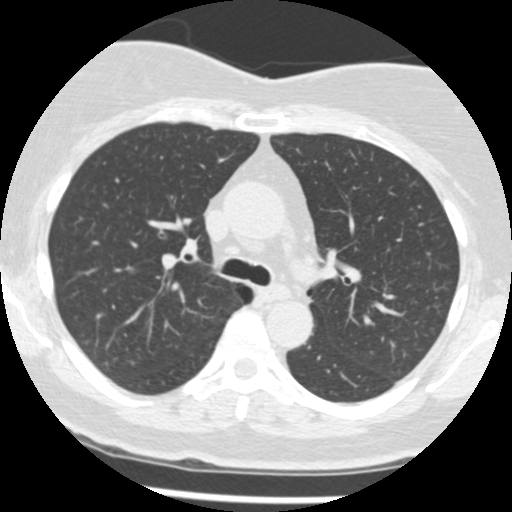
Axial slice 290 of 433 of a chest CT (slice 1 is the lowest), reconstructed with the STANDARD kernel at 120 kVp; 1.25 mm slice thickness and 280 mm image width.
The readers outlined no nodule of 3 mm or more on this slice.